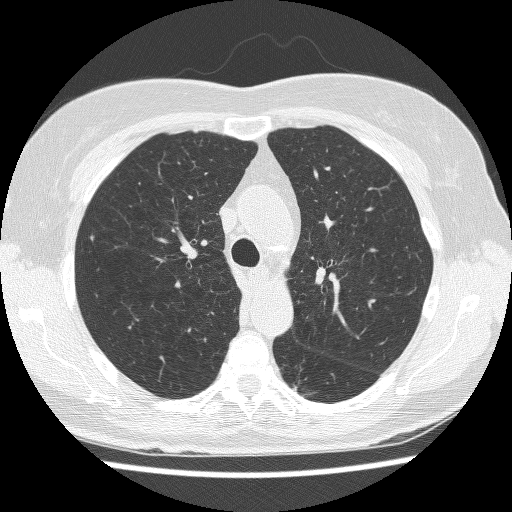
Axial slice 173 of 241 of a chest CT (slice 1 is the lowest), reconstructed with the BONE kernel at 120 kVp; 1.25 mm slice thickness and 312 mm image width.
Pulmonary nodule at left=89, top=234, right=95, bottom=242 (box = that reader's outline on this slice), outlined by one of the four readers; longest diameter on this slice 5.2 mm. That reader's ratings, for the whole nodule: texture 3/5 (part-solid); margin 4/5; sphericity 4/5; calcification absent; internal structure soft tissue; subtlety 2/5; malignancy likelihood 3/5. Scale key (1–5): texture non-solid→solid, margin indistinct→circumscribed, sphericity linear→round, subtlety extremely subtle→obvious, malignancy likelihood highly unlikely→highly suspicious of cancer. Box edges are in pixels from the top-left corner of the image.